Chest CT, axial plane, 120 kVp, kernel B30f. Slice 401/506 from the bottom of the scan; thickness 0.75 mm; image width 358 mm.
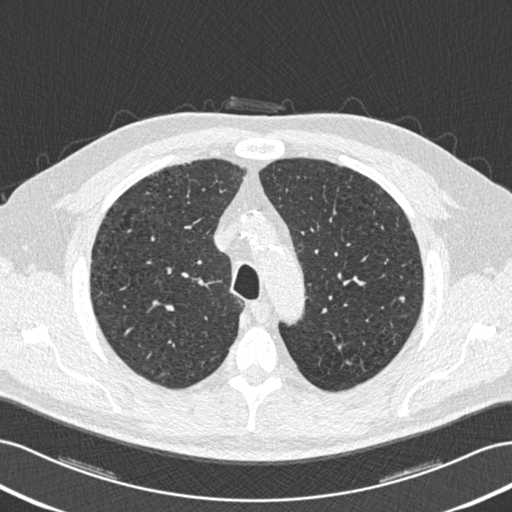
Pulmonary nodule at left=399, top=296, right=405, bottom=303 (box = the union of the readers' outlines on this slice), outlined by two of the four readers; the two outlines give a longest diameter on this slice between 4.4 and 5.5 mm. The readers' ratings, as ranges where they differ, for the whole nodule: texture 5/5 (solid) from both readers; margin from 3/5 to 5/5 (circumscribed) across the two readers; sphericity from 4/5 to 5/5 (round) across the two readers; calcification absent, both readers agreeing; internal structure soft tissue from both readers; subtlety 2–3/5 (the readers disagree); malignancy likelihood 2–3/5 (the readers disagree). Scale key (1–5): texture non-solid→solid, margin indistinct→circumscribed, sphericity linear→round, subtlety extremely subtle→obvious, malignancy likelihood highly unlikely→highly suspicious of cancer. Box edges are in pixels from the top-left corner of the image.